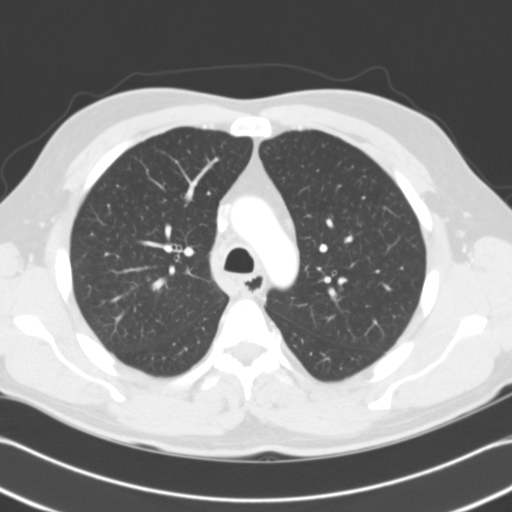
This is axial slice 85 of 121 (slice 1 is the lowest) of a chest CT; the image is 345 mm wide and the slice is 3.00 mm thick. None of the four readers outlined a nodule of 3 mm or more on this slice.
Scan settings: 120 kVp, B31f reconstruction kernel.